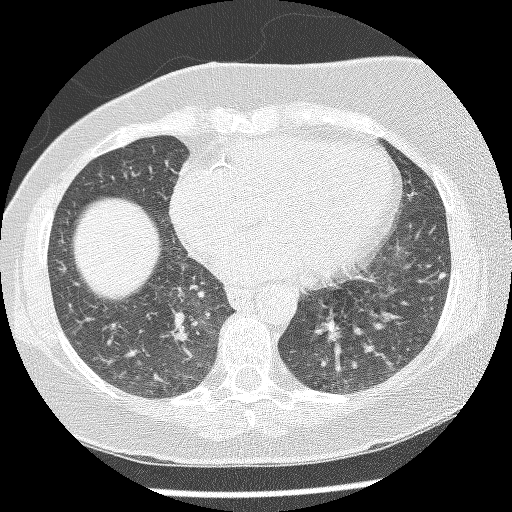
Axial slice 98 of 220 of a chest CT (slice 1 is the lowest), reconstructed with the BONE kernel at 120 kVp; 1.25 mm slice thickness and 306 mm image width.
Pulmonary nodule outlined by three of the four readers; box left=437, top=272, right=447, bottom=280 (the union of the readers' outlines on this slice); median longest diameter on this slice 5.7 mm (readers' outlines 5.5–6.5 mm). Median ratings and the readers' spread, for the whole nodule: texture 4/5 at the median of three readers, spread 4/5 to 5/5 (solid); median margin 3/5 (readers ranged 3/5 to 4/5); median sphericity 3/5 (ovoid) (readers ranged 2/5 to 3/5 (ovoid)); calcification absent, all three readers agreeing; internal structure soft tissue, all three readers agreeing; subtlety 3/5 at the median of three readers, spread 1–4; malignancy likelihood 3/5 at the median of three readers, spread 3–5. Scale key (1–5): texture non-solid→solid, margin indistinct→circumscribed, sphericity linear→round, subtlety extremely subtle→obvious, malignancy likelihood highly unlikely→highly suspicious of cancer. Box edges are in pixels from the top-left corner of the image.